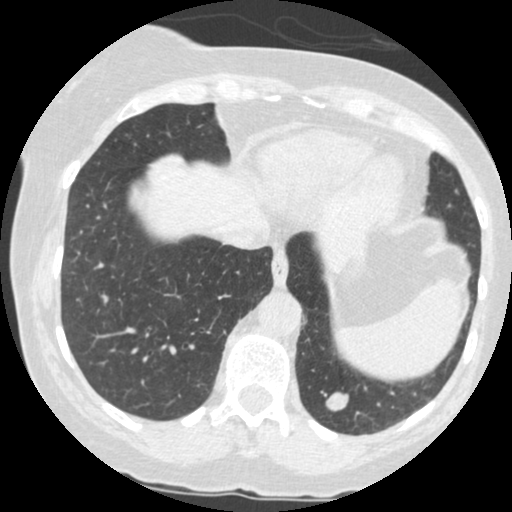
Axial slice 115 of 484 of a chest CT (slice 1 is the lowest), reconstructed with the STANDARD kernel at 120 kVp; 1.25 mm slice thickness and 300 mm image width.
Pulmonary nodule, outlined by all four readers. Box on this slice left=324, top=391, right=348, bottom=411, the union of the readers' outlines on this slice; median longest diameter on this slice 13.9 mm (readers' outlines 13.5–14.8 mm). Median ratings and the readers' spread, for the whole nodule: texture 5/5 (solid), all four readers agreeing; margin 5/5 (circumscribed), all four readers agreeing; sphericity 4/5 at the median of four readers, spread 3/5 (ovoid) to 5/5 (round); calcification absent from all four readers; internal structure soft tissue, all four readers agreeing; subtlety 5/5, all four readers agreeing; median malignancy likelihood 4/5 (readers ranged 2–5). Scale key (1–5): texture non-solid→solid, margin indistinct→circumscribed, sphericity linear→round, subtlety extremely subtle→obvious, malignancy likelihood highly unlikely→highly suspicious of cancer. Box edges are in pixels from the top-left corner of the image.